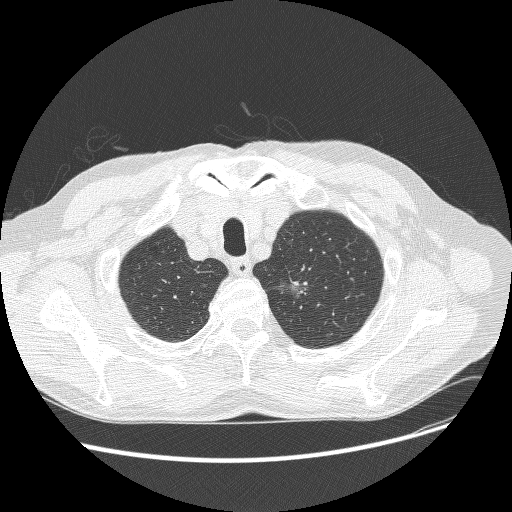
Axial chest CT slice 235 of 268 (counted from the lowest slice); 1.25 mm thick, image width 380 mm. Pulmonary nodule, outlined by three of the four readers, two of them on this slice. Box on this slice left=272, top=279, right=308, bottom=300, the union of the readers' outlines on this slice; longest diameter on this slice 26.1 mm on average over the two outlines (25.5–26.8 mm). Ratings, by the readers' most common answer with dissent counted, for the whole nodule: texture 3/5 (part-solid) from all three readers; margin 1/5 (indistinct), all three readers agreeing; sphericity 3/5 (ovoid) by two of three readers; the rest gave 4/5 (one); calcification absent, all three readers agreeing; internal structure soft tissue, all three readers agreeing; most readers (two of three) put subtlety at 5/5, others 4/5 (one); malignancy likelihood 4/5 by two of three readers; the rest gave 5/5 (one). Scale key (1–5): texture non-solid→solid, margin indistinct→circumscribed, sphericity linear→round, subtlety extremely subtle→obvious, malignancy likelihood highly unlikely→highly suspicious of cancer. Box edges are in pixels from the top-left corner of the image.
Scan settings: 120 kVp, BONE reconstruction kernel.